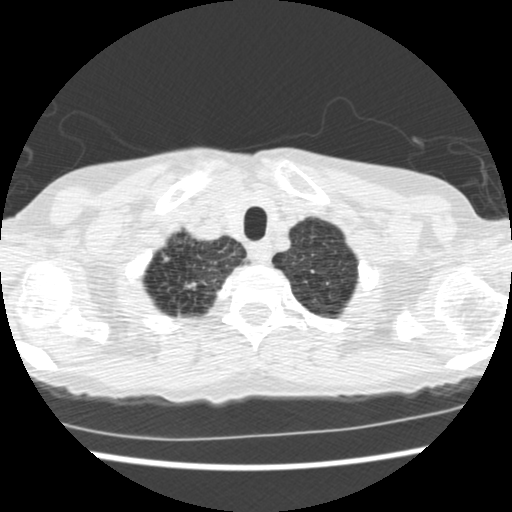
Axial chest CT slice 483 of 541 (counted from the lowest slice); 1.25 mm thick, image width 300 mm. Pulmonary nodule at left=185, top=283, right=196, bottom=290 (box = that reader's outline on this slice), outlined by one of the four readers; longest diameter on this slice 6.9 mm. Ratings by that reader, for the whole nodule: texture 5/5 (solid); margin 1/5 (indistinct); sphericity 2/5; calcification absent; internal structure soft tissue; subtlety 4/5; malignancy likelihood 4/5. Scale key (1–5): texture non-solid→solid, margin indistinct→circumscribed, sphericity linear→round, subtlety extremely subtle→obvious, malignancy likelihood highly unlikely→highly suspicious of cancer. Box edges are in pixels from the top-left corner of the image.
Acquired at 120 kVp and reconstructed with the STANDARD kernel.